One axial slice (261 of 506, counting up from the lowest) of a chest CT acquired at 120 kVp with the B30f kernel; the image is 358 mm wide and the slice is 0.75 mm thick.
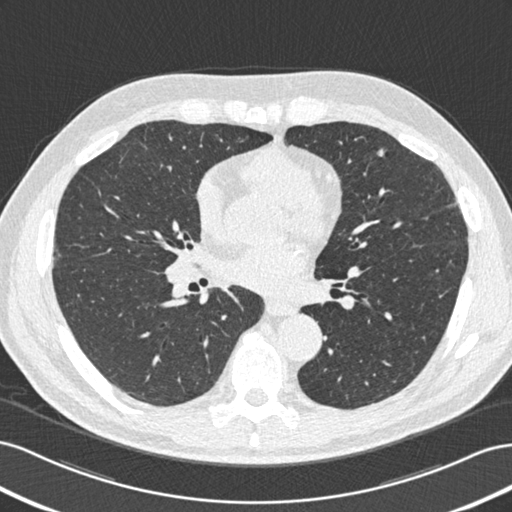
Pulmonary nodule outlined by two of the four readers; box left=376, top=149, right=384, bottom=157 (the union of the readers' outlines on this slice); longest diameter on this slice 5.9 mm on average over the two outlines (5.8–6.0 mm). Ratings, by the readers' most common answer with dissent counted, for the whole nodule: texture 5/5 (solid), both readers agreeing; margin split among the readers: 3/5 (one), 5/5 (circumscribed) (one); sphericity split among the readers: 3/5 (ovoid) (one), 5/5 (round) (one); calcification absent, both readers agreeing; internal structure soft tissue from both readers; subtlety split among the readers: 2/5 (one), 3/5 (one); malignancy likelihood 2/5 from both readers. Scale key (1–5): texture non-solid→solid, margin indistinct→circumscribed, sphericity linear→round, subtlety extremely subtle→obvious, malignancy likelihood highly unlikely→highly suspicious of cancer. Box edges are in pixels from the top-left corner of the image.